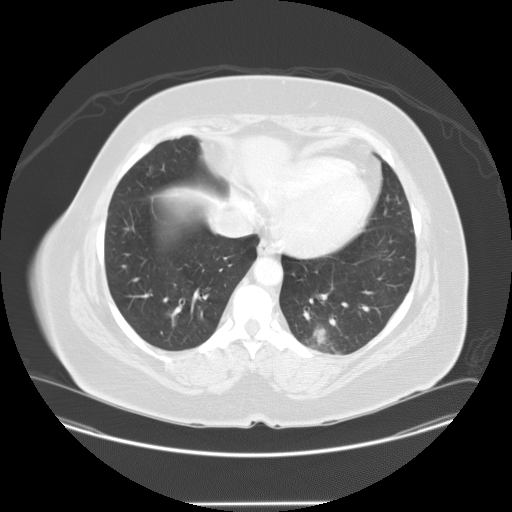
Slice 19/95 of a chest CT, counting up from the lowest; image width 440 mm, slice thickness 2.50 mm. Pulmonary nodule, outlined by all four readers. Box on this slice left=313, top=325, right=327, bottom=346, the union of the readers' outlines on this slice; median longest diameter on this slice 14.2 mm (readers' outlines 9.8–18.2 mm). Ratings, median across the readers with their spread, for the whole nodule: median texture 5/5 (solid) (readers ranged 4/5 to 5/5 (solid)); median margin 3.5/5 (readers ranged 3/5 to 5/5 (circumscribed)); median sphericity 4.5/5 (readers ranged 3/5 (ovoid) to 5/5 (round)); calcification absent, all four readers agreeing; internal structure soft tissue from all four readers; subtlety 4.5/5 at the median of four readers, spread 3–5; malignancy likelihood 4/5 at the median of four readers, spread 2–4. Scale key (1–5): texture non-solid→solid, margin indistinct→circumscribed, sphericity linear→round, subtlety extremely subtle→obvious, malignancy likelihood highly unlikely→highly suspicious of cancer. Box edges are in pixels from the top-left corner of the image.
Tube voltage 120 kVp; convolution kernel STANDARD.